Axial chest CT slice 67 of 193 (counted from the lowest slice); tube voltage 120 kVp, convolution kernel B30f; slices 2.00 mm thick, image width 360 mm.
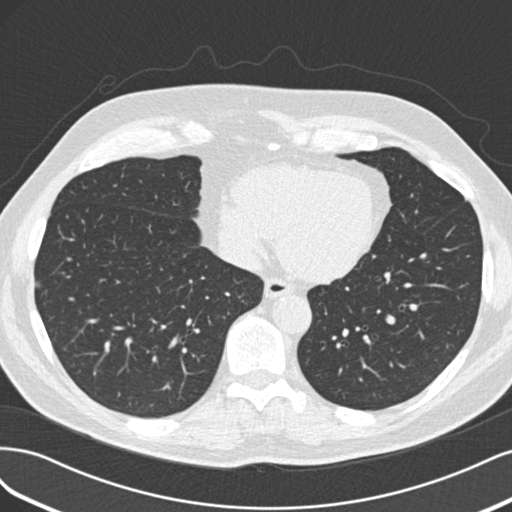
Pulmonary nodule, outlined by three of the four readers, one of them on this slice. Box on this slice left=37, top=282, right=40, bottom=288, the one reader's outline on this slice; longest diameter on this slice 4.4 mm. The readers' ratings, as ranges where they differ, for the whole nodule: texture from 4/5 to 5/5 (solid) across the three readers; margin from 4/5 to 5/5 (circumscribed) across the three readers; sphericity from 4/5 to 5/5 (round) across the three readers; calcification: absent (two), central calcification (one); internal structure soft tissue from all three readers; subtlety from 4/5 to 5/5 across the three readers; malignancy likelihood from 1/5 to 4/5 across the three readers. Scale key (1–5): texture non-solid→solid, margin indistinct→circumscribed, sphericity linear→round, subtlety extremely subtle→obvious, malignancy likelihood highly unlikely→highly suspicious of cancer. Box edges are in pixels from the top-left corner of the image.